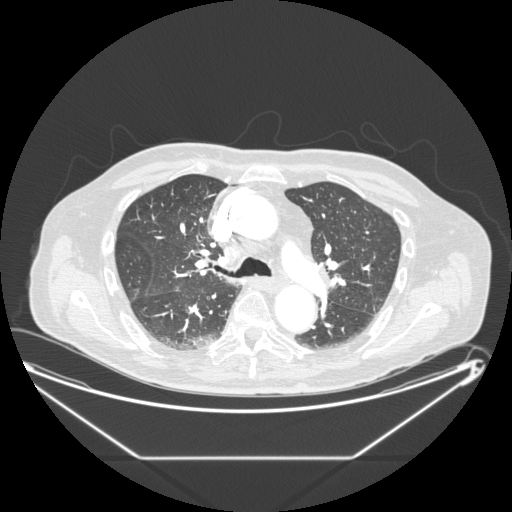
This is axial slice 125 of 214 (slice 1 is the lowest) of a chest CT; the image is 450 mm wide and the slice is 1.25 mm thick. No nodule of 3 mm or larger was outlined by any of the four readers on this slice.
Tube voltage 120 kVp; convolution kernel STANDARD.